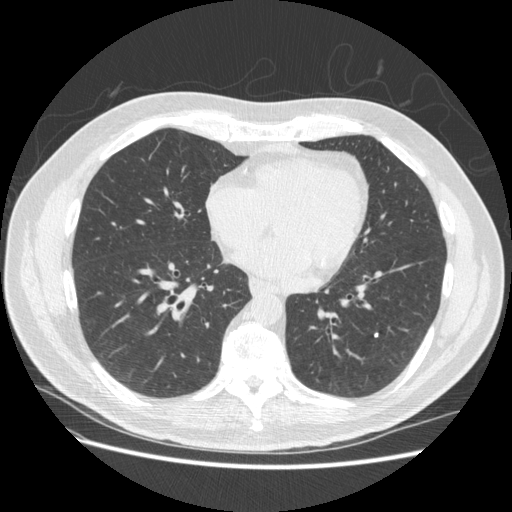
Axial slice 196 of 474 of a chest CT (slice 1 is the lowest), reconstructed with the STANDARD kernel at 120 kVp; 1.25 mm slice thickness and 370 mm image width.
Pulmonary nodule, outlined by one of the four readers. Box on this slice left=374, top=333, right=378, bottom=337, that reader's outline on this slice; longest diameter on this slice 3.6 mm. That reader's ratings, for the whole nodule: texture 5/5 (solid); margin 5/5 (circumscribed); sphericity 5/5 (round); calcification solid calcification; internal structure soft tissue; subtlety 4/5; malignancy likelihood 1/5. Scale key (1–5): texture non-solid→solid, margin indistinct→circumscribed, sphericity linear→round, subtlety extremely subtle→obvious, malignancy likelihood highly unlikely→highly suspicious of cancer. Box edges are in pixels from the top-left corner of the image.